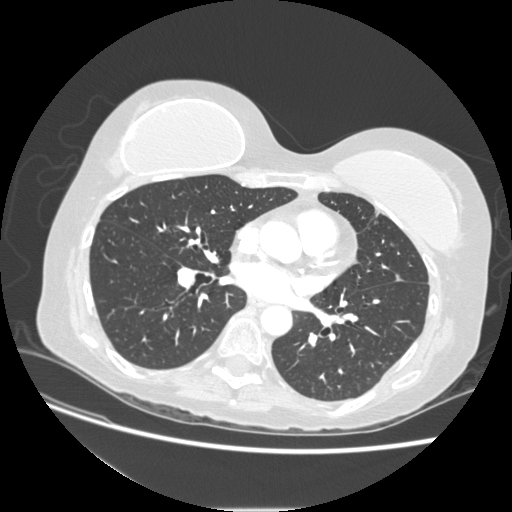
Axial chest CT slice 114 of 232 (counted from the lowest slice); tube voltage 120 kVp, convolution kernel STANDARD; slices 1.25 mm thick, image width 360 mm.
Pulmonary nodule at left=389, top=242, right=394, bottom=246 (box = the one reader's outline on this slice), outlined by three of the four readers, one of them on this slice; longest diameter on this slice 4.1 mm. Median ratings and the readers' spread, for the whole nodule: texture 5/5 (solid) at the median of three readers, spread 4/5 to 5/5 (solid); margin 5/5 (circumscribed) from all three readers; median sphericity 3/5 (ovoid) (readers ranged 3/5 (ovoid) to 4/5); calcification absent, all three readers agreeing; internal structure soft tissue from all three readers; median subtlety 4/5 (readers ranged 2–4); malignancy likelihood 3/5, all three readers agreeing. Scale key (1–5): texture non-solid→solid, margin indistinct→circumscribed, sphericity linear→round, subtlety extremely subtle→obvious, malignancy likelihood highly unlikely→highly suspicious of cancer. Box edges are in pixels from the top-left corner of the image.